One axial slice (164 of 535, counting up from the lowest) of a chest CT acquired at 120 kVp with the STANDARD kernel; the image is 340 mm wide and the slice is 1.25 mm thick.
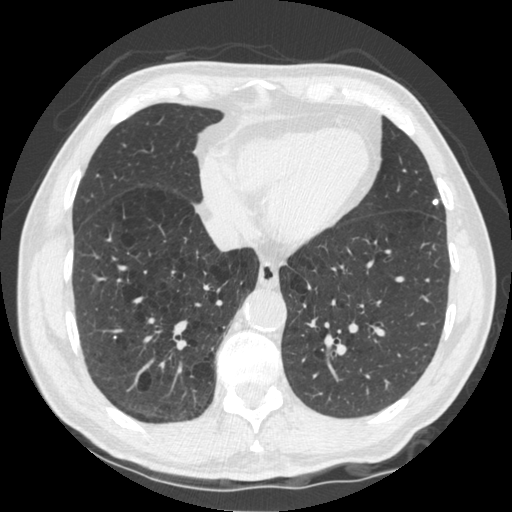
Pulmonary nodule, outlined by three of the four readers. Box on this slice left=432, top=198, right=439, bottom=205, the union of the readers' outlines on this slice; median longest diameter on this slice 4.8 mm (readers' outlines 3.9–4.8 mm). Ratings, median across the readers with their spread, for the whole nodule: texture 5/5 (solid), all three readers agreeing; margin 5/5 (circumscribed), all three readers agreeing; sphericity 5/5 (round), all three readers agreeing; calcification solid calcification, all three readers agreeing; internal structure soft tissue, all three readers agreeing; subtlety 5/5 from all three readers; malignancy likelihood 1/5 from all three readers. Scale key (1–5): texture non-solid→solid, margin indistinct→circumscribed, sphericity linear→round, subtlety extremely subtle→obvious, malignancy likelihood highly unlikely→highly suspicious of cancer. Box edges are in pixels from the top-left corner of the image.